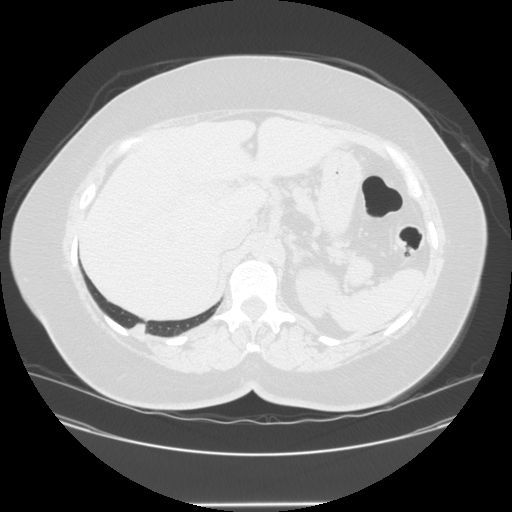
This is axial slice 36 of 150 (slice 1 is the lowest) of a chest CT; the image is 420 mm wide and the slice is 2.50 mm thick. Pulmonary nodule at left=132, top=320, right=144, bottom=330 (box = the one reader's outline on this slice), outlined by three of the four readers, one of them on this slice; longest diameter on this slice 10.0 mm. Median ratings and the readers' spread, for the whole nodule: texture 5/5 (solid), all three readers agreeing; median margin 4/5 (readers ranged 2/5 to 4/5); median sphericity 4/5 (readers ranged 3/5 (ovoid) to 5/5 (round)); calcification absent, all three readers agreeing; internal structure soft tissue from all three readers; subtlety 5/5 from all three readers; malignancy likelihood 5/5 from all three readers. Scale key (1–5): texture non-solid→solid, margin indistinct→circumscribed, sphericity linear→round, subtlety extremely subtle→obvious, malignancy likelihood highly unlikely→highly suspicious of cancer. Box edges are in pixels from the top-left corner of the image.
Acquired at 120 kVp and reconstructed with the STANDARD kernel.